One axial slice (61 of 163, counting up from the lowest) of a chest CT acquired at 120 kVp with the STANDARD kernel; the image is 300 mm wide and the slice is 2.50 mm thick.
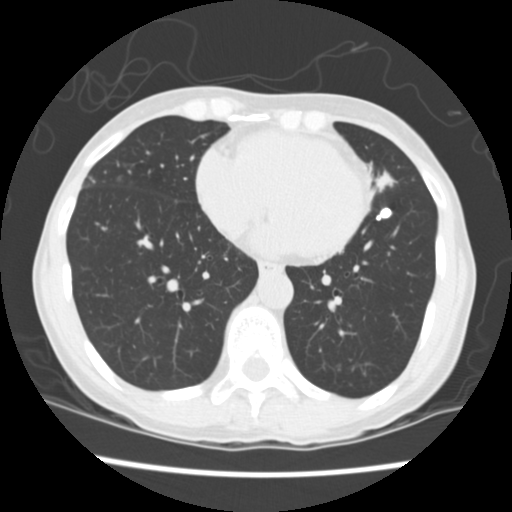
Pulmonary nodule outlined by all four readers; box left=376, top=207, right=392, bottom=220 (the union of the readers' outlines on this slice); the four outlines give a longest diameter on this slice between 8.4 and 10.6 mm. The readers' ratings, as ranges where they differ, for the whole nodule: texture 5/5 (solid) from all four readers; margin from 4/5 to 5/5 (circumscribed) across the four readers; sphericity from 3/5 (ovoid) to 4/5 across the four readers; calcification: solid calcification (three), absent (one); internal structure soft tissue from all four readers; subtlety rated between 4 and 5 out of 5 by the four readers; malignancy likelihood 1–4/5 (the readers disagree). Scale key (1–5): texture non-solid→solid, margin indistinct→circumscribed, sphericity linear→round, subtlety extremely subtle→obvious, malignancy likelihood highly unlikely→highly suspicious of cancer. Box edges are in pixels from the top-left corner of the image.